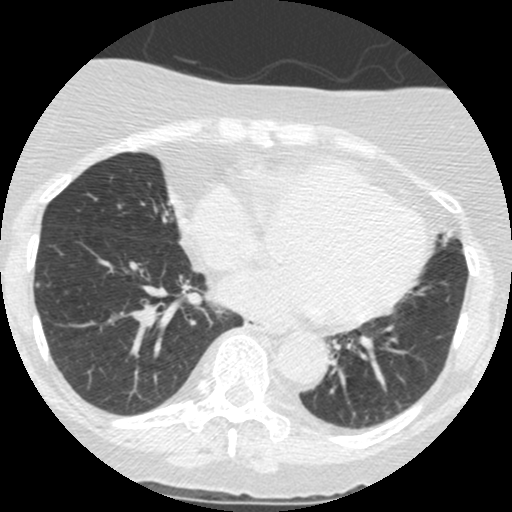
Axial slice 146 of 426 of a chest CT (slice 1 is the lowest), reconstructed with the STANDARD kernel at 120 kVp; 1.25 mm slice thickness and 280 mm image width.
Pulmonary nodule, outlined by one of the four readers. Box on this slice left=34, top=281, right=41, bottom=289, that reader's outline on this slice; longest diameter on this slice 5.4 mm. Ratings by that reader, for the whole nodule: texture 5/5 (solid); margin 5/5 (circumscribed); sphericity 4/5; calcification absent; internal structure soft tissue; subtlety 3/5; malignancy likelihood 2/5. Scale key (1–5): texture non-solid→solid, margin indistinct→circumscribed, sphericity linear→round, subtlety extremely subtle→obvious, malignancy likelihood highly unlikely→highly suspicious of cancer. Box edges are in pixels from the top-left corner of the image.